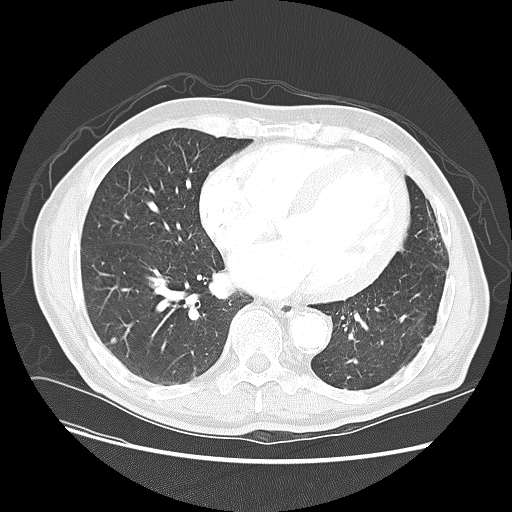
Axial chest CT slice 55 of 133 (counted from the lowest slice); tube voltage 120 kVp, convolution kernel LUNG; slices 2.50 mm thick, image width 380 mm.
Pulmonary nodule, outlined by two of the four readers. Box on this slice left=110, top=337, right=117, bottom=344, the union of the readers' outlines on this slice; longest diameter on this slice 5.4–6.4 mm across the two outlines. The readers' ratings, as ranges where they differ, for the whole nodule: texture from 3/5 (part-solid) to 5/5 (solid) across the two readers; margin 4/5, both readers agreeing; sphericity 5/5 (round), both readers agreeing; calcification absent from both readers; internal structure soft tissue from both readers; subtlety rated between 2 and 5 out of 5 by the two readers; malignancy likelihood 2/5 from both readers. Scale key (1–5): texture non-solid→solid, margin indistinct→circumscribed, sphericity linear→round, subtlety extremely subtle→obvious, malignancy likelihood highly unlikely→highly suspicious of cancer. Box edges are in pixels from the top-left corner of the image.